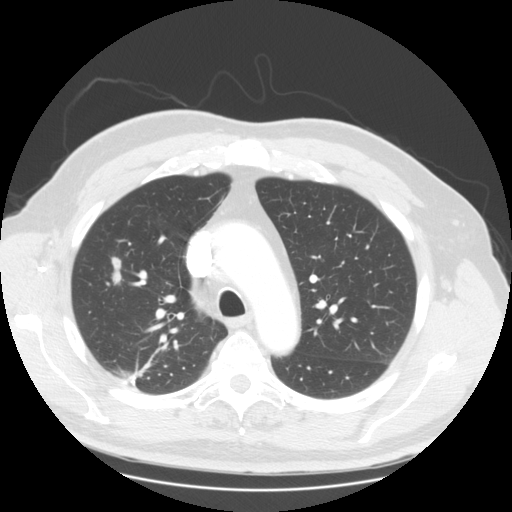
One axial slice (109 of 145, counting up from the lowest) of a chest CT acquired at 120 kVp with the STANDARD kernel; the image is 400 mm wide and the slice is 2.50 mm thick.
Two pulmonary nodules are outlined on this slice; from the image's left to its right: (1) Pulmonary nodule at left=111, top=257, right=124, bottom=285 (box = the union of the readers' outlines on this slice), outlined four times (the source holds one more outline, not used); median longest diameter on this slice 20.8 mm (readers' outlines 11.2–22.8 mm). Ratings, median across the readers with their spread, for the whole nodule: median texture 4.5/5 (readers ranged 4/5 to 5/5 (solid)); median margin 4/5 (readers ranged 3/5 to 4/5); sphericity 3/5 (ovoid) at the median of four readers, spread 2/5 to 3/5 (ovoid); calcification absent, all four readers agreeing; internal structure soft tissue from all four readers; subtlety 5/5, all four readers agreeing; median malignancy likelihood 3.5/5 (readers ranged 2–5). (2) Pulmonary nodule at left=115, top=372, right=135, bottom=384 (box = the one reader's outline on this slice), outlined by three of the four readers, one of them on this slice; longest diameter on this slice 16.5 mm. Ratings, by the readers' most common answer with dissent counted, for the whole nodule: most readers (two of three) put texture at 5/5 (solid), others 4/5 (one); margin 4/5 by two of three readers; the rest gave 2/5 (one); sphericity split among the readers: 2/5 (one), 3/5 (ovoid) (one), 5/5 (round) (one); calcification absent from all three readers; internal structure soft tissue from all three readers; subtlety 5/5 from all three readers; malignancy likelihood split among the readers: 3/5 (one), 4/5 (one), 5/5 (one). Scale key (1–5): texture non-solid→solid, margin indistinct→circumscribed, sphericity linear→round, subtlety extremely subtle→obvious, malignancy likelihood highly unlikely→highly suspicious of cancer. Box edges are in pixels from the top-left corner of the image.